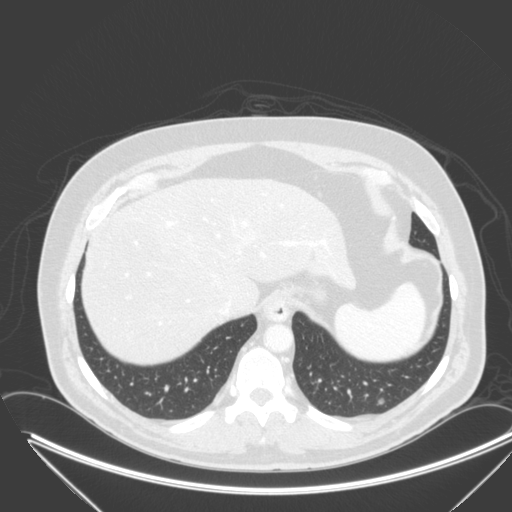
Axial slice 72 of 315 of a chest CT (slice 1 is the lowest), reconstructed with the B kernel at 120 kVp; 2.00 mm slice thickness and 425 mm image width.
Pulmonary nodule, outlined by all four readers. Box on this slice left=378, top=398, right=385, bottom=405, the union of the readers' outlines on this slice; median longest diameter on this slice 6.1 mm (readers' outlines 4.8–7.1 mm). Median ratings and the readers' spread, for the whole nodule: texture 5/5 (solid), all four readers agreeing; median margin 5/5 (circumscribed) (readers ranged 4/5 to 5/5 (circumscribed)); median sphericity 5/5 (round) (readers ranged 3/5 (ovoid) to 5/5 (round)); calcification absent from all four readers; internal structure soft tissue, all four readers agreeing; median subtlety 4.5/5 (readers ranged 4–5); median malignancy likelihood 3.5/5 (readers ranged 3–4). Scale key (1–5): texture non-solid→solid, margin indistinct→circumscribed, sphericity linear→round, subtlety extremely subtle→obvious, malignancy likelihood highly unlikely→highly suspicious of cancer. Box edges are in pixels from the top-left corner of the image.